Axial slice 381 of 423 of a chest CT (slice 1 is the lowest), reconstructed with the B30f kernel at 120 kVp; 0.75 mm slice thickness and 266 mm image width.
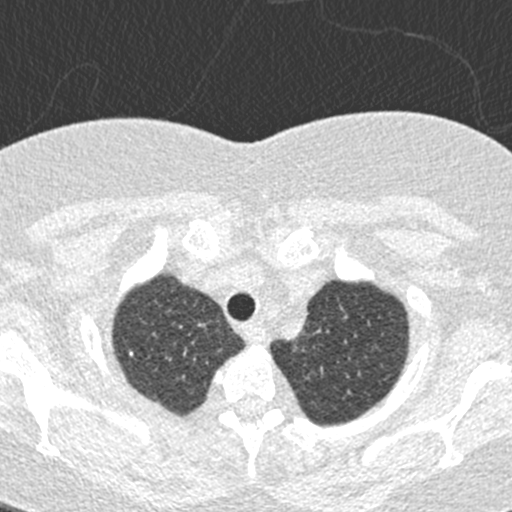
Pulmonary nodule at left=129, top=351, right=133, bottom=357 (box = the union of the readers' outlines on this slice), outlined by two of the four readers; longest diameter on this slice 2.3–3.5 mm across the two outlines. The readers' ratings, as ranges where they differ, for the whole nodule: texture 5/5 (solid) from both readers; margin 5/5 (circumscribed) from both readers; sphericity 5/5 (round) from both readers; calcification solid calcification, both readers agreeing; internal structure soft tissue from both readers; subtlety 5/5, both readers agreeing; malignancy likelihood 1/5, both readers agreeing. Scale key (1–5): texture non-solid→solid, margin indistinct→circumscribed, sphericity linear→round, subtlety extremely subtle→obvious, malignancy likelihood highly unlikely→highly suspicious of cancer. Box edges are in pixels from the top-left corner of the image.